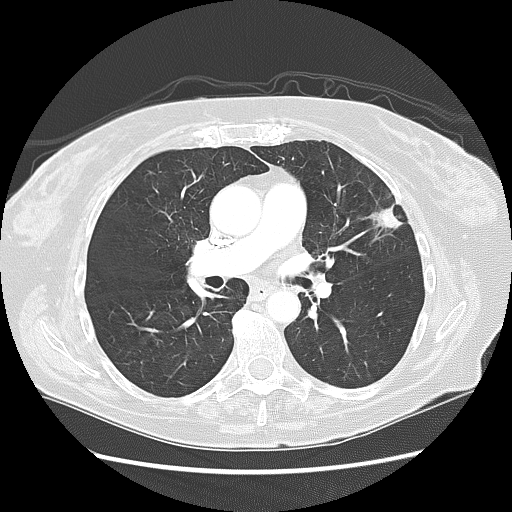
One axial slice (64 of 125, counting up from the lowest) of a chest CT acquired at 120 kVp with the LUNG kernel; the image is 360 mm wide and the slice is 2.50 mm thick.
Pulmonary nodule, outlined by all four readers. Box on this slice left=368, top=204, right=404, bottom=232, the union of the readers' outlines on this slice; longest diameter on this slice 24.6 mm on average over the four outlines (23.9–26.3 mm). Ratings, by the readers' most common answer with dissent counted, for the whole nodule: most readers (three of four) put texture at 5/5 (solid), others 3/5 (part-solid) (one); margin split among the readers: 1/5 (indistinct) (two), 3/5 (two); sphericity 4/5 by two of four readers; the rest gave 2/5 (one), 3/5 (ovoid) (one); calcification absent from all four readers; internal structure soft tissue, all four readers agreeing; subtlety 5/5 from all four readers; most readers (three of four) put malignancy likelihood at 5/5, others 3/5 (one). Scale key (1–5): texture non-solid→solid, margin indistinct→circumscribed, sphericity linear→round, subtlety extremely subtle→obvious, malignancy likelihood highly unlikely→highly suspicious of cancer. Box edges are in pixels from the top-left corner of the image.